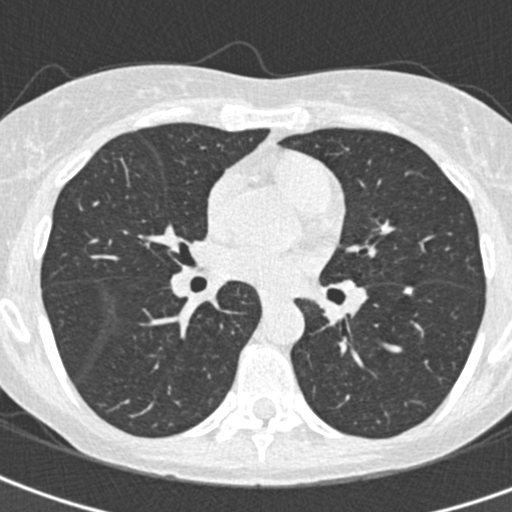
Axial chest CT slice 223 of 425 (counted from the lowest slice); tube voltage 120 kVp, convolution kernel B30f; slices 0.75 mm thick, image width 276 mm.
Pulmonary nodule at left=403, top=287, right=414, bottom=295 (box = the union of the readers' outlines on this slice), outlined by all four readers; median longest diameter on this slice 4.0 mm (readers' outlines 3.4–6.0 mm). Ratings, median across the readers with their spread, for the whole nodule: texture 5/5 (solid), all four readers agreeing; margin 5/5 (circumscribed) from all four readers; sphericity 4/5 at the median of four readers, spread 2/5 to 5/5 (round); calcification solid calcification, all four readers agreeing; internal structure soft tissue from all four readers; subtlety 5/5, all four readers agreeing; malignancy likelihood 1/5 from all four readers. Scale key (1–5): texture non-solid→solid, margin indistinct→circumscribed, sphericity linear→round, subtlety extremely subtle→obvious, malignancy likelihood highly unlikely→highly suspicious of cancer. Box edges are in pixels from the top-left corner of the image.